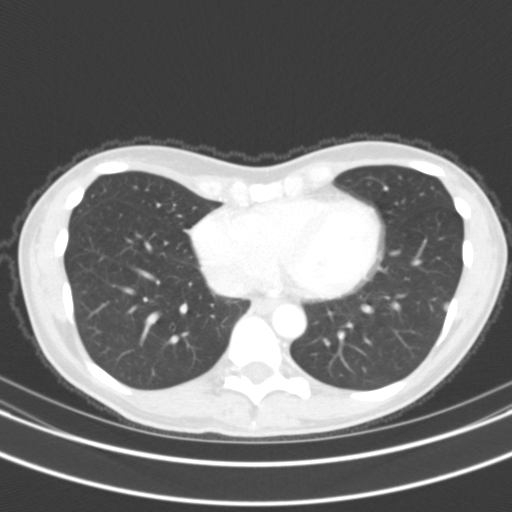
Axial slice 44 of 116 of a chest CT (slice 1 is the lowest), reconstructed with the B31s kernel at 130 kVp; 3.00 mm slice thickness and 301 mm image width.
Pulmonary nodule outlined by three of the four readers; box left=443, top=301, right=449, bottom=312 (the union of the readers' outlines on this slice); median longest diameter on this slice 6.1 mm (readers' outlines 6.1 mm). Ratings, median across the readers with their spread, for the whole nodule: texture 5/5 (solid), all three readers agreeing; median margin 5/5 (circumscribed) (readers ranged 4/5 to 5/5 (circumscribed)); median sphericity 3/5 (ovoid) (readers ranged 2/5 to 4/5); calcification absent, all three readers agreeing; internal structure soft tissue from all three readers; median subtlety 3/5 (readers ranged 3–5); malignancy likelihood 3/5 at the median of three readers, spread 1–3. Scale key (1–5): texture non-solid→solid, margin indistinct→circumscribed, sphericity linear→round, subtlety extremely subtle→obvious, malignancy likelihood highly unlikely→highly suspicious of cancer. Box edges are in pixels from the top-left corner of the image.